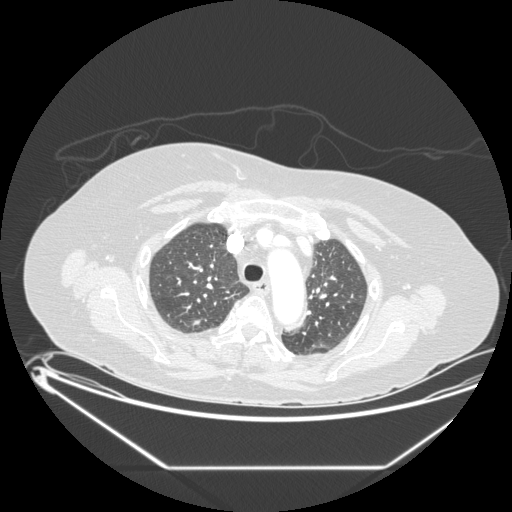
This is axial slice 156 of 197 (slice 1 is the lowest) of a chest CT; the image is 440 mm wide and the slice is 1.25 mm thick. Pulmonary nodule at left=192, top=319, right=201, bottom=328 (box = the union of the readers' outlines on this slice), outlined by all four readers; longest diameter on this slice 5.5–9.8 mm across the four outlines. Ratings across the readers, for the whole nodule: texture from 4/5 to 5/5 (solid) across the four readers; margin from 3/5 to 5/5 (circumscribed) across the four readers; sphericity from 3/5 (ovoid) to 5/5 (round) across the four readers; calcification absent from all four readers; internal structure soft tissue, all four readers agreeing; subtlety rated between 3 and 5 out of 5 by the four readers; malignancy likelihood 2–4/5 (the readers disagree). Scale key (1–5): texture non-solid→solid, margin indistinct→circumscribed, sphericity linear→round, subtlety extremely subtle→obvious, malignancy likelihood highly unlikely→highly suspicious of cancer. Box edges are in pixels from the top-left corner of the image.
Tube voltage 120 kVp; convolution kernel STANDARD.